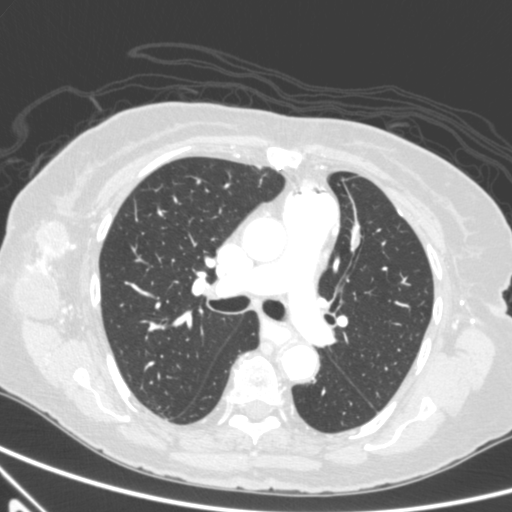
Chest CT, axial plane, 120 kVp, kernel B. Slice 353/590 from the bottom of the scan; thickness 0.90 mm; image width 321 mm.
Pulmonary nodule, outlined by all four readers, three of them on this slice. Box on this slice left=354, top=229, right=361, bottom=248, the union of the readers' outlines on this slice; longest diameter on this slice 9.7–12.3 mm across the three outlines. The readers' ratings, as ranges where they differ, for the whole nodule: texture 5/5 (solid) from all four readers; margin from 3/5 to 5/5 (circumscribed) across the four readers; sphericity from 3/5 (ovoid) to 4/5 across the four readers; calcification absent, all four readers agreeing; internal structure soft tissue, all four readers agreeing; subtlety from 4/5 to 5/5 across the four readers; malignancy likelihood rated between 3 and 5 out of 5 by the four readers. Scale key (1–5): texture non-solid→solid, margin indistinct→circumscribed, sphericity linear→round, subtlety extremely subtle→obvious, malignancy likelihood highly unlikely→highly suspicious of cancer. Box edges are in pixels from the top-left corner of the image.